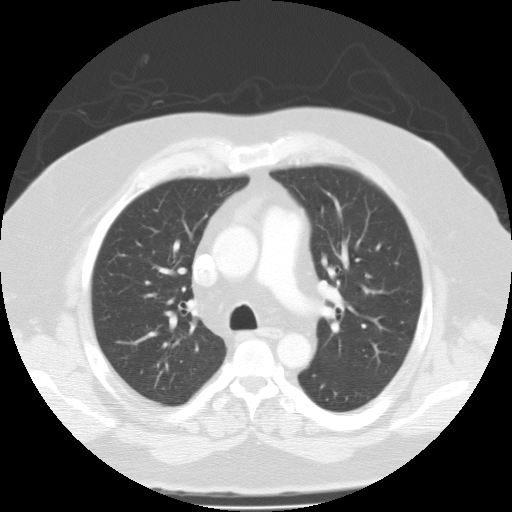
Chest CT, axial plane, 135 kVp, kernel FC01. Slice 78/115 from the bottom of the scan; thickness 3.00 mm; image width 404 mm.
None of the four readers outlined a nodule of 3 mm or more on this slice.